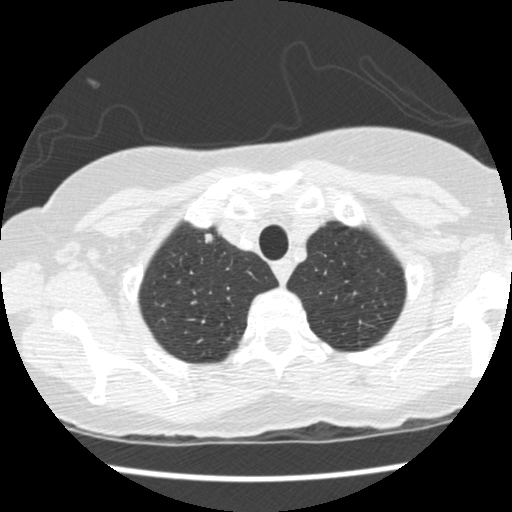
Axial chest CT slice 401 of 458 (counted from the lowest slice); 1.25 mm thick, image width 300 mm. Pulmonary nodule at left=204, top=233, right=213, bottom=244 (box = the union of the readers' outlines on this slice), outlined by all four readers; longest diameter on this slice 6.4 mm on average over the four outlines (6.0–6.7 mm). The readers' prevailing ratings and who disagreed, for the whole nodule: most readers (three of four) put texture at 5/5 (solid), others 4/5 (one); margin split among the readers: 4/5 (two), 5/5 (circumscribed) (two); sphericity 3/5 (ovoid) by two of four readers; the rest gave 4/5 (one), 5/5 (round) (one); calcification absent from all four readers; internal structure soft tissue from all four readers; subtlety split among the readers: 4/5 (two), 5/5 (two); malignancy likelihood 4/5 by two of four readers; the rest gave 2/5 (one), 3/5 (one). Scale key (1–5): texture non-solid→solid, margin indistinct→circumscribed, sphericity linear→round, subtlety extremely subtle→obvious, malignancy likelihood highly unlikely→highly suspicious of cancer. Box edges are in pixels from the top-left corner of the image.
Scan settings: 120 kVp, STANDARD reconstruction kernel.